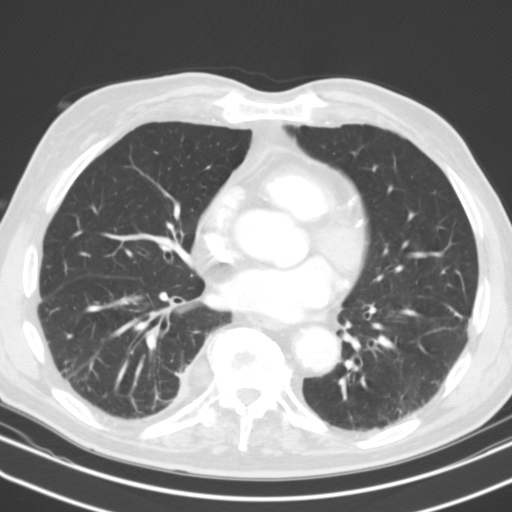
Axial chest CT slice 62 of 127 (counted from the lowest slice); tube voltage 130 kVp, convolution kernel B31s; slices 3.00 mm thick, image width 342 mm.
Pulmonary nodule, outlined by two of the four readers, one of them on this slice. Box on this slice left=181, top=381, right=183, bottom=395, the one reader's outline on this slice; longest diameter on this slice 9.4 mm. Median ratings and the readers' spread, for the whole nodule: texture 5/5 (solid) from both readers; margin 4/5 from both readers; sphericity 2.5/5 at the median of two readers, spread 2/5 to 3/5 (ovoid); calcification absent, both readers agreeing; internal structure soft tissue, both readers agreeing; subtlety 5/5 from both readers; median malignancy likelihood 2.5/5 (readers ranged 2–3). Scale key (1–5): texture non-solid→solid, margin indistinct→circumscribed, sphericity linear→round, subtlety extremely subtle→obvious, malignancy likelihood highly unlikely→highly suspicious of cancer. Box edges are in pixels from the top-left corner of the image.